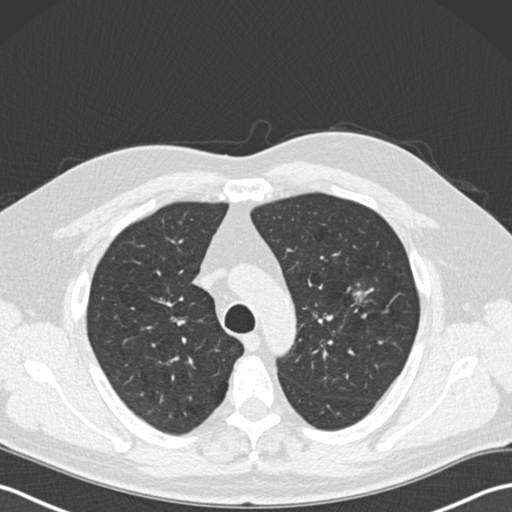
This is axial slice 142 of 191 (slice 1 is the lowest) of a chest CT; the image is 350 mm wide and the slice is 2.00 mm thick. Pulmonary nodule, outlined by all four readers. Box on this slice left=351, top=290, right=365, bottom=303, the union of the readers' outlines on this slice; median longest diameter on this slice 8.6 mm (readers' outlines 6.8–9.8 mm). Ratings, median across the readers with their spread, for the whole nodule: texture 5/5 (solid) from all four readers; median margin 4.5/5 (readers ranged 3/5 to 5/5 (circumscribed)); sphericity 3.5/5 at the median of four readers, spread 3/5 (ovoid) to 4/5; calcification absent from all four readers; internal structure soft tissue, all four readers agreeing; subtlety 5/5 from all four readers; median malignancy likelihood 5/5 (readers ranged 4–5). Scale key (1–5): texture non-solid→solid, margin indistinct→circumscribed, sphericity linear→round, subtlety extremely subtle→obvious, malignancy likelihood highly unlikely→highly suspicious of cancer. Box edges are in pixels from the top-left corner of the image.
Tube voltage 120 kVp; convolution kernel B30f.